Axial slice 65 of 117 of a chest CT (slice 1 is the lowest), reconstructed with the LUNG kernel at 120 kVp; 2.50 mm slice thickness and 460 mm image width.
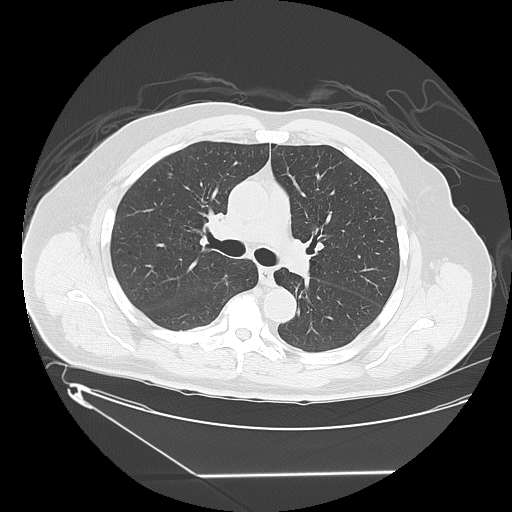
No nodule 3 mm or larger was outlined here by any reader.